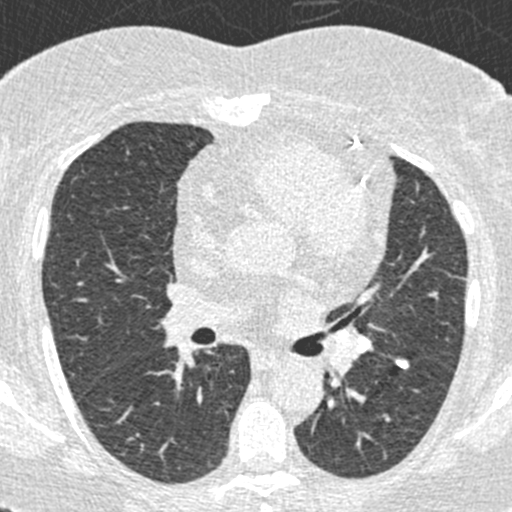
One axial slice (268 of 423, counting up from the lowest) of a chest CT acquired at 120 kVp with the B30f kernel; the image is 266 mm wide and the slice is 0.75 mm thick.
Pulmonary nodule outlined by all four readers; box left=394, top=357, right=410, bottom=370 (the union of the readers' outlines on this slice); longest diameter on this slice 7.7 mm on average over the four outlines (6.8–8.6 mm). The readers' prevailing ratings and who disagreed, for the whole nodule: texture 5/5 (solid) from all four readers; margin 5/5 (circumscribed) from all four readers; sphericity 3/5 (ovoid) by two of four readers; the rest gave 4/5 (one), 5/5 (round) (one); calcification solid calcification from all four readers; internal structure soft tissue from all four readers; most readers (three of four) put subtlety at 5/5, others 4/5 (one); malignancy likelihood 1/5 from all four readers. Scale key (1–5): texture non-solid→solid, margin indistinct→circumscribed, sphericity linear→round, subtlety extremely subtle→obvious, malignancy likelihood highly unlikely→highly suspicious of cancer. Box edges are in pixels from the top-left corner of the image.